Axial slice 379 of 490 of a chest CT (slice 1 is the lowest), reconstructed with the STANDARD kernel at 120 kVp; 1.25 mm slice thickness and 280 mm image width.
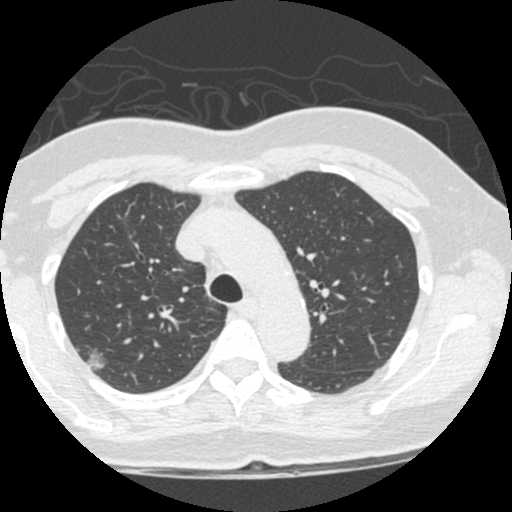
Pulmonary nodule at left=82, top=348, right=110, bottom=372 (box = the union of the readers' outlines on this slice), outlined by three of the four readers; median longest diameter on this slice 14.1 mm (readers' outlines 12.1–16.9 mm). Ratings, median across the readers with their spread, for the whole nodule: median texture 1/5 (non-solid) (readers ranged 1/5 (non-solid) to 5/5 (solid)); margin 2/5 at the median of three readers, spread 2/5 to 4/5; median sphericity 4/5 (readers ranged 3/5 (ovoid) to 5/5 (round)); calcification absent from all three readers; internal structure soft tissue from all three readers; subtlety 5/5 at the median of three readers, spread 1–5; median malignancy likelihood 3/5 (readers ranged 2–5). Scale key (1–5): texture non-solid→solid, margin indistinct→circumscribed, sphericity linear→round, subtlety extremely subtle→obvious, malignancy likelihood highly unlikely→highly suspicious of cancer. Box edges are in pixels from the top-left corner of the image.